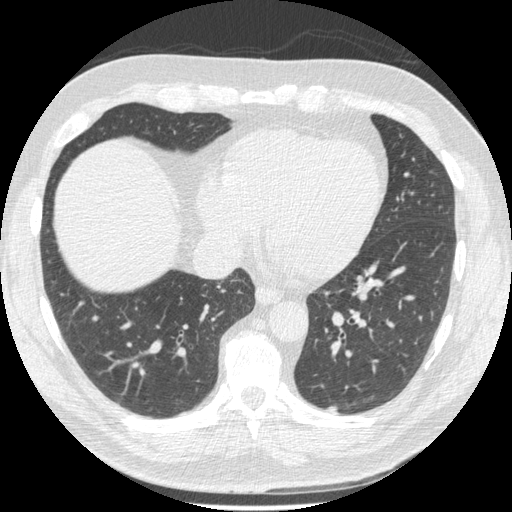
Chest CT, axial plane, 120 kVp, kernel STANDARD. Slice 209/557 from the bottom of the scan; thickness 1.25 mm; image width 360 mm.
Pulmonary nodule at left=327, top=406, right=338, bottom=412 (box = the union of the readers' outlines on this slice), outlined by two of the four readers; longest diameter on this slice 6.7–8.2 mm across the two outlines. The readers' ratings, as ranges where they differ, for the whole nodule: texture 5/5 (solid) from both readers; margin 3/5 from both readers; sphericity 3/5 (ovoid), both readers agreeing; calcification absent from both readers; internal structure soft tissue, both readers agreeing; subtlety 3/5 from both readers; malignancy likelihood 1–3/5 (the readers disagree). Scale key (1–5): texture non-solid→solid, margin indistinct→circumscribed, sphericity linear→round, subtlety extremely subtle→obvious, malignancy likelihood highly unlikely→highly suspicious of cancer. Box edges are in pixels from the top-left corner of the image.